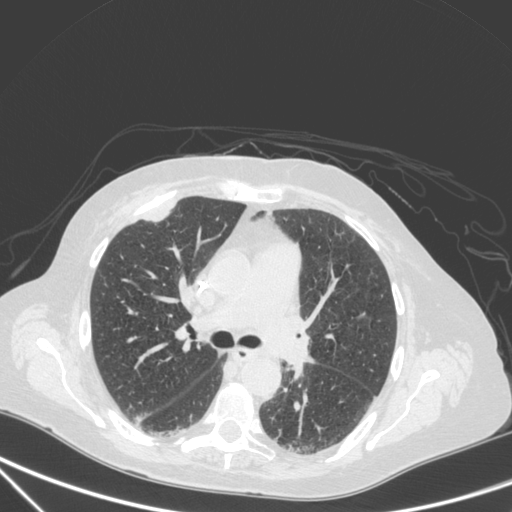
Chest CT, axial plane, 120 kVp, kernel C. Slice 202/350 from the bottom of the scan; thickness 1.50 mm; image width 371 mm.
Pulmonary nodule at left=146, top=204, right=175, bottom=222 (box = that reader's outline on this slice), outlined by one of the four readers; longest diameter on this slice 24.0 mm. That reader's ratings, for the whole nodule: texture 5/5 (solid); margin 4/5; sphericity 2/5; calcification absent; internal structure soft tissue; subtlety 5/5; malignancy likelihood 4/5. Scale key (1–5): texture non-solid→solid, margin indistinct→circumscribed, sphericity linear→round, subtlety extremely subtle→obvious, malignancy likelihood highly unlikely→highly suspicious of cancer. Box edges are in pixels from the top-left corner of the image.